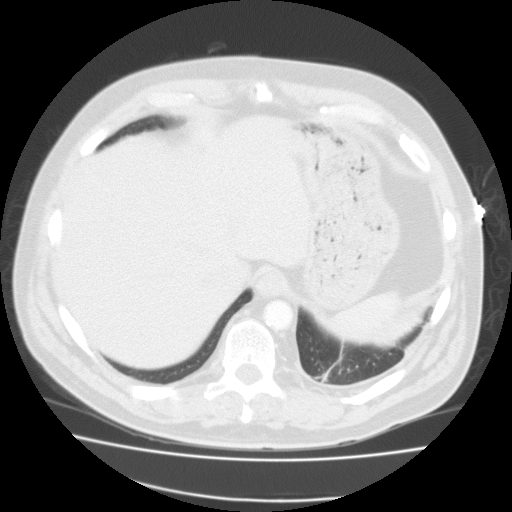
This is axial slice 37 of 115 (slice 1 is the lowest) of a chest CT; the image is 400 mm wide and the slice is 3.00 mm thick. Pulmonary nodule at left=322, top=364, right=335, bottom=381 (box = the one reader's outline on this slice), outlined by all four readers, one of them on this slice; longest diameter on this slice 16.3 mm. Ratings across the readers, for the whole nodule: texture from 4/5 to 5/5 (solid) across the four readers; margin from 2/5 to 4/5 across the four readers; sphericity from 2/5 to 4/5 across the four readers; calcification split among the readers: non-central calcification (two), absent (two); internal structure soft tissue from all four readers; subtlety 5/5, all four readers agreeing; malignancy likelihood from 2/5 to 5/5 across the four readers. Scale key (1–5): texture non-solid→solid, margin indistinct→circumscribed, sphericity linear→round, subtlety extremely subtle→obvious, malignancy likelihood highly unlikely→highly suspicious of cancer. Box edges are in pixels from the top-left corner of the image.
Acquired at 135 kVp and reconstructed with the FC01 kernel.